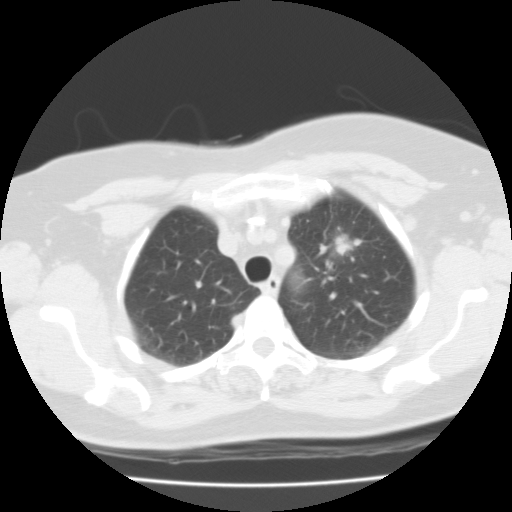
Axial chest CT slice 66 of 87 (counted from the lowest slice); tube voltage 135 kVp, convolution kernel FC01; slices 3.00 mm thick, image width 333 mm.
Pulmonary nodule, outlined by all four readers. Box on this slice left=333, top=233, right=361, bottom=256, the union of the readers' outlines on this slice; longest diameter on this slice 16.1 mm on average over the four outlines (14.4–18.0 mm). The readers' prevailing ratings and who disagreed, for the whole nodule: texture 5/5 (solid) by three of four readers; the rest gave 4/5 (one); margin 2/5 by two of four readers; the rest gave 4/5 (one), 5/5 (circumscribed) (one); most readers (three of four) put sphericity at 4/5, others 3/5 (ovoid) (one); calcification split among the readers: non-central calcification (two), absent (two); internal structure soft tissue from all four readers; subtlety 5/5, all four readers agreeing; malignancy likelihood 5/5 by two of four readers; the rest gave 3/5 (one), 4/5 (one). Scale key (1–5): texture non-solid→solid, margin indistinct→circumscribed, sphericity linear→round, subtlety extremely subtle→obvious, malignancy likelihood highly unlikely→highly suspicious of cancer. Box edges are in pixels from the top-left corner of the image.